Chest CT, axial plane, 120 kVp, kernel BONE. Slice 212/268 from the bottom of the scan; thickness 1.25 mm; image width 380 mm.
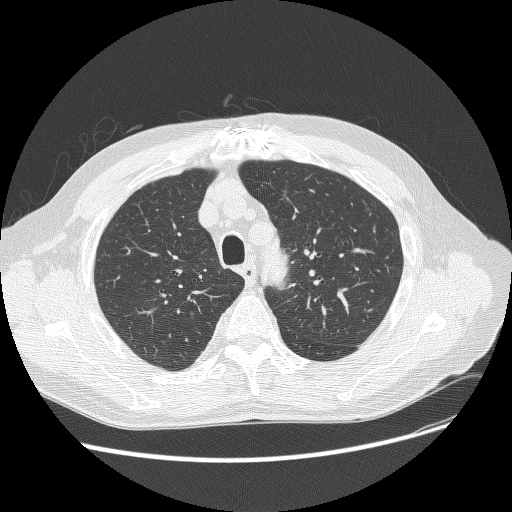
Pulmonary nodule at left=189, top=311, right=194, bottom=319 (box = the one reader's outline on this slice), outlined by three of the four readers, one of them on this slice; longest diameter on this slice 6.3 mm. Ratings, median across the readers with their spread, for the whole nodule: texture 1/5 (non-solid), all three readers agreeing; margin 1/5 (indistinct) at the median of three readers, spread 1/5 (indistinct) to 3/5; median sphericity 3/5 (ovoid) (readers ranged 2/5 to 4/5); calcification absent, all three readers agreeing; internal structure soft tissue from all three readers; subtlety 1/5, all three readers agreeing; malignancy likelihood 3/5 from all three readers. Scale key (1–5): texture non-solid→solid, margin indistinct→circumscribed, sphericity linear→round, subtlety extremely subtle→obvious, malignancy likelihood highly unlikely→highly suspicious of cancer. Box edges are in pixels from the top-left corner of the image.